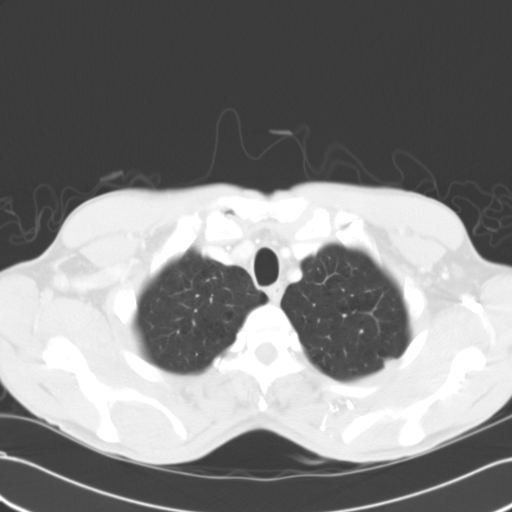
Axial chest CT slice 126 of 137 (counted from the lowest slice); 5.00 mm thick, image width 354 mm. Pulmonary nodule, outlined by all four readers. Box on this slice left=384, top=357, right=396, bottom=367, the union of the readers' outlines on this slice; longest diameter on this slice 9.4 mm on average over the four outlines (9.0–9.8 mm). The readers' prevailing ratings and who disagreed, for the whole nodule: texture 5/5 (solid) by three of four readers; the rest gave 4/5 (one); margin split among the readers: 4/5 (two), 5/5 (circumscribed) (two); sphericity 3/5 (ovoid) by two of four readers; the rest gave 4/5 (one), 5/5 (round) (one); calcification absent from all four readers; internal structure soft tissue, all four readers agreeing; subtlety 5/5 by two of four readers; the rest gave 3/5 (one), 4/5 (one); malignancy likelihood 3/5 by two of four readers; the rest gave 2/5 (one), 4/5 (one). Scale key (1–5): texture non-solid→solid, margin indistinct→circumscribed, sphericity linear→round, subtlety extremely subtle→obvious, malignancy likelihood highly unlikely→highly suspicious of cancer. Box edges are in pixels from the top-left corner of the image.
Scan settings: 120 kVp, B31f reconstruction kernel.